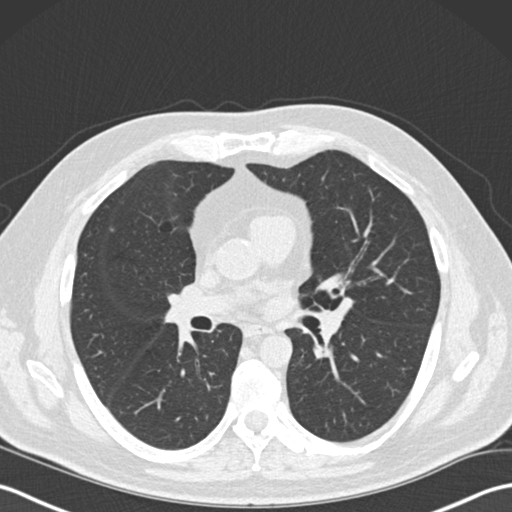
This is axial slice 108 of 191 (slice 1 is the lowest) of a chest CT; the image is 350 mm wide and the slice is 2.00 mm thick. Pulmonary nodule outlined by all four readers; box left=110, top=228, right=114, bottom=232 (the union of the readers' outlines on this slice); median longest diameter on this slice 3.1 mm (readers' outlines 1.9–3.4 mm). Ratings, median across the readers with their spread, for the whole nodule: texture 4/5 at the median of four readers, spread 2/5 to 5/5 (solid); median margin 4/5 (readers ranged 3/5 to 5/5 (circumscribed)); median sphericity 4/5 (readers ranged 3/5 (ovoid) to 5/5 (round)); calcification absent from all four readers; internal structure soft tissue, all four readers agreeing; subtlety 4/5 at the median of four readers, spread 3–5; malignancy likelihood 2.5/5 at the median of four readers, spread 2–3. Scale key (1–5): texture non-solid→solid, margin indistinct→circumscribed, sphericity linear→round, subtlety extremely subtle→obvious, malignancy likelihood highly unlikely→highly suspicious of cancer. Box edges are in pixels from the top-left corner of the image.
Tube voltage 120 kVp; convolution kernel B30f.